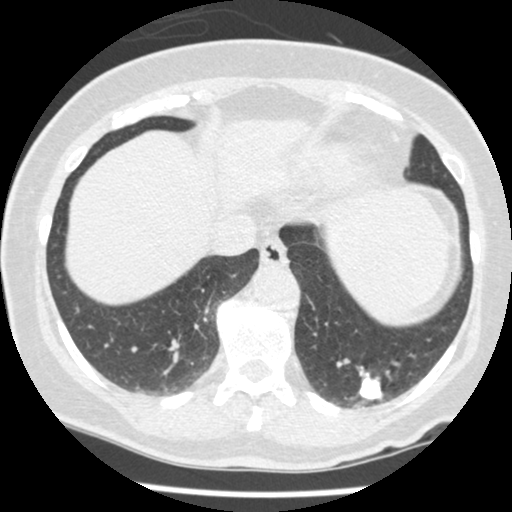
Chest CT, axial plane, 120 kVp, kernel STANDARD. Slice 124/465 from the bottom of the scan; thickness 1.25 mm; image width 300 mm.
Pulmonary nodule, outlined by all four readers. Box on this slice left=358, top=372, right=384, bottom=400, the union of the readers' outlines on this slice; the four outlines give a longest diameter on this slice between 15.1 and 17.8 mm. Ratings across the readers, for the whole nodule: texture 5/5 (solid) from all four readers; margin from 3/5 to 5/5 (circumscribed) across the four readers; sphericity from 3/5 (ovoid) to 4/5 across the four readers; calcification: absent (two), solid calcification (one), central calcification (one); internal structure soft tissue, all four readers agreeing; subtlety 5/5 from all four readers; malignancy likelihood rated between 1 and 5 out of 5 by the four readers. Scale key (1–5): texture non-solid→solid, margin indistinct→circumscribed, sphericity linear→round, subtlety extremely subtle→obvious, malignancy likelihood highly unlikely→highly suspicious of cancer. Box edges are in pixels from the top-left corner of the image.